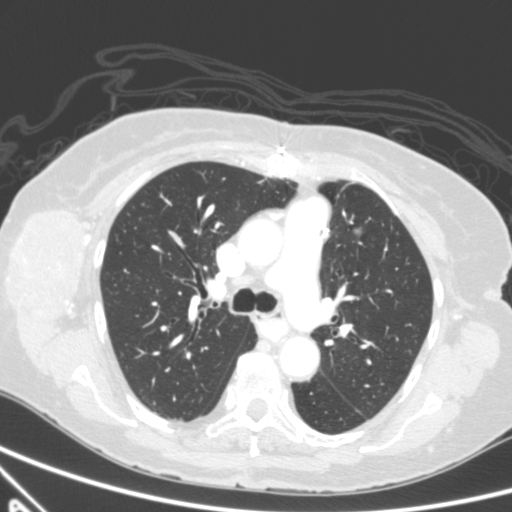
Axial chest CT slice 376 of 590 (counted from the lowest slice); tube voltage 120 kVp, convolution kernel B; slices 0.90 mm thick, image width 321 mm.
Pulmonary nodule at left=351, top=228, right=363, bottom=237 (box = the union of the readers' outlines on this slice), outlined by all four readers; median longest diameter on this slice 6.6 mm (readers' outlines 5.9–7.3 mm). Ratings, median across the readers with their spread, for the whole nodule: texture 5/5 (solid) from all four readers; margin 4/5 at the median of four readers, spread 3/5 to 5/5 (circumscribed); sphericity 3.5/5 at the median of four readers, spread 3/5 (ovoid) to 4/5; calcification absent from all four readers; internal structure soft tissue from all four readers; median subtlety 5/5 (readers ranged 4–5); median malignancy likelihood 4/5 (readers ranged 3–5). Scale key (1–5): texture non-solid→solid, margin indistinct→circumscribed, sphericity linear→round, subtlety extremely subtle→obvious, malignancy likelihood highly unlikely→highly suspicious of cancer. Box edges are in pixels from the top-left corner of the image.